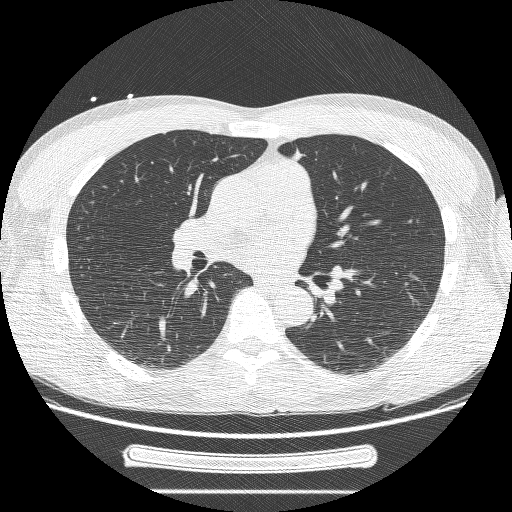
Axial chest CT slice 131 of 244 (counted from the lowest slice); tube voltage 120 kVp, convolution kernel BONE; slices 1.25 mm thick, image width 373 mm.
Pulmonary nodule, outlined by three of the four readers, one of them on this slice. Box on this slice left=295, top=150, right=300, bottom=157, the one reader's outline on this slice; longest diameter on this slice 5.9 mm. The readers' prevailing ratings and who disagreed, for the whole nodule: texture 5/5 (solid) by two of three readers; the rest gave 3/5 (part-solid) (one); margin split among the readers: 1/5 (indistinct) (one), 2/5 (one), 3/5 (one); sphericity split among the readers: 2/5 (one), 3/5 (ovoid) (one), 4/5 (one); calcification absent, all three readers agreeing; internal structure soft tissue from all three readers; subtlety 5/5 from all three readers; malignancy likelihood 5/5 by two of three readers; the rest gave 3/5 (one). Scale key (1–5): texture non-solid→solid, margin indistinct→circumscribed, sphericity linear→round, subtlety extremely subtle→obvious, malignancy likelihood highly unlikely→highly suspicious of cancer. Box edges are in pixels from the top-left corner of the image.